One axial slice (103 of 290, counting up from the lowest) of a chest CT acquired at 120 kVp with the B kernel; the image is 327 mm wide and the slice is 2.00 mm thick.
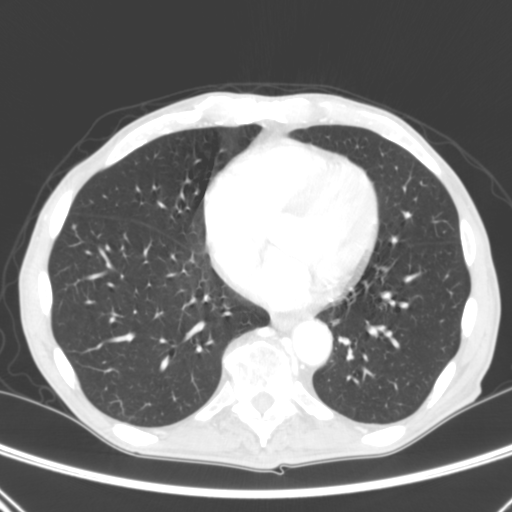
Pulmonary nodule outlined by two of the four readers; box left=71, top=223, right=76, bottom=229 (the union of the readers' outlines on this slice); median longest diameter on this slice 3.9 mm (readers' outlines 3.7–4.1 mm). Median ratings and the readers' spread, for the whole nodule: texture 5/5 (solid) from both readers; margin 4.5/5 at the median of two readers, spread 4/5 to 5/5 (circumscribed); sphericity 5/5 (round) from both readers; calcification absent, both readers agreeing; internal structure soft tissue from both readers; median subtlety 4/5 (readers ranged 3–5); malignancy likelihood 2/5 at the median of two readers, spread 1–3. Scale key (1–5): texture non-solid→solid, margin indistinct→circumscribed, sphericity linear→round, subtlety extremely subtle→obvious, malignancy likelihood highly unlikely→highly suspicious of cancer. Box edges are in pixels from the top-left corner of the image.